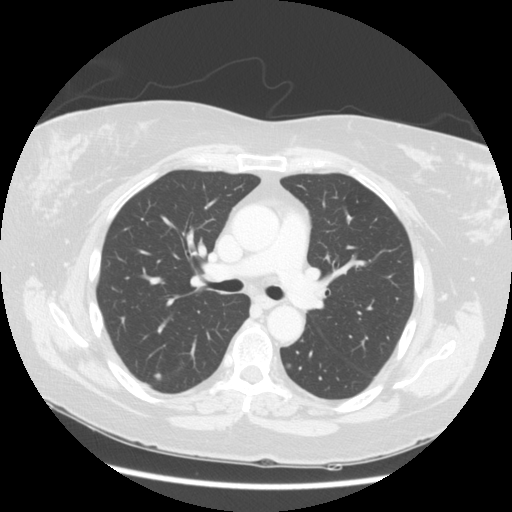
Chest CT, axial plane, 140 kVp, kernel STANDARD. Slice 78/123 from the bottom of the scan; thickness 2.50 mm; image width 360 mm.
Two pulmonary nodules on this slice, listed from the image's left to its right. (1) Pulmonary nodule at left=154, top=372, right=161, bottom=380 (box = the union of the readers' outlines on this slice), outlined by two of the four readers; median longest diameter on this slice 6.0 mm (readers' outlines 6.0 mm). Median ratings and the readers' spread, for the whole nodule: median texture 3.5/5 (readers ranged 3/5 (part-solid) to 4/5); median margin 2/5 (readers ranged 1/5 (indistinct) to 3/5); sphericity 4/5, both readers agreeing; calcification absent, both readers agreeing; internal structure soft tissue, both readers agreeing; median subtlety 2.5/5 (readers ranged 2–3); malignancy likelihood 2.5/5 at the median of two readers, spread 2–3. (2) Pulmonary nodule, outlined by all four readers, three of them on this slice. Box on this slice left=286, top=363, right=291, bottom=369, the union of the readers' outlines on this slice; median longest diameter on this slice 4.5 mm (readers' outlines 2.2–4.7 mm). Median ratings and the readers' spread, for the whole nodule: texture 5/5 (solid), all four readers agreeing; margin 5/5 (circumscribed) from all four readers; median sphericity 5/5 (round) (readers ranged 4/5 to 5/5 (round)); calcification absent, all four readers agreeing; internal structure soft tissue, all four readers agreeing; median subtlety 3.5/5 (readers ranged 3–5); median malignancy likelihood 2.5/5 (readers ranged 2–4). Scale key (1–5): texture non-solid→solid, margin indistinct→circumscribed, sphericity linear→round, subtlety extremely subtle→obvious, malignancy likelihood highly unlikely→highly suspicious of cancer. Box edges are in pixels from the top-left corner of the image.